Axial chest CT slice 122 of 137 (counted from the lowest slice); tube voltage 120 kVp, convolution kernel STANDARD; slices 2.50 mm thick, image width 380 mm.
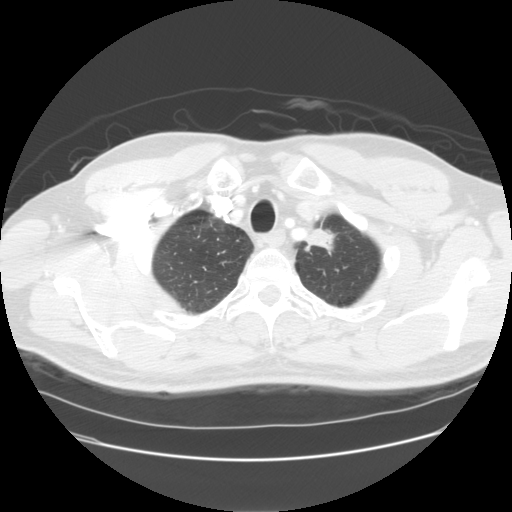
Pulmonary nodule, outlined by all four readers. Box on this slice left=303, top=219, right=339, bottom=257, the union of the readers' outlines on this slice; longest diameter on this slice 25.8 mm on average over the four outlines (22.6–29.2 mm). Ratings, by the readers' most common answer with dissent counted, for the whole nodule: most readers (three of four) put texture at 5/5 (solid), others 4/5 (one); margin 4/5 by two of four readers; the rest gave 2/5 (one), 3/5 (one); sphericity 3/5 (ovoid) by two of four readers; the rest gave 4/5 (one), 5/5 (round) (one); calcification absent from all four readers; internal structure soft tissue, all four readers agreeing; subtlety 5/5 from all four readers; malignancy likelihood 5/5 by three of four readers; the rest gave 4/5 (one). Scale key (1–5): texture non-solid→solid, margin indistinct→circumscribed, sphericity linear→round, subtlety extremely subtle→obvious, malignancy likelihood highly unlikely→highly suspicious of cancer. Box edges are in pixels from the top-left corner of the image.